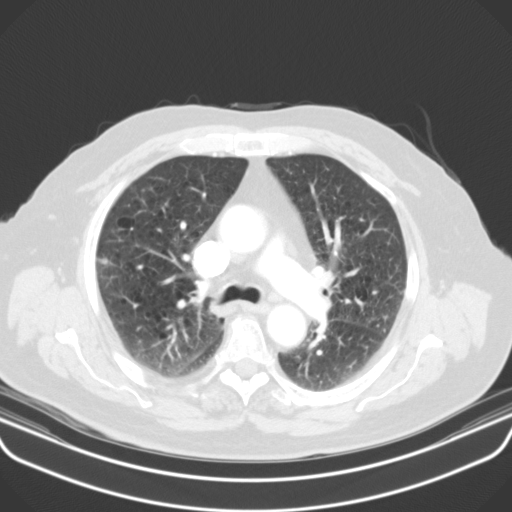
Axial chest CT slice 75 of 107 (counted from the lowest slice); 3.00 mm thick, image width 380 mm. Pulmonary nodule outlined by three of the four readers; box left=100, top=258, right=108, bottom=265 (the union of the readers' outlines on this slice); median longest diameter on this slice 6.3 mm (readers' outlines 5.4–6.6 mm). Median ratings and the readers' spread, for the whole nodule: median texture 4/5 (readers ranged 3/5 (part-solid) to 5/5 (solid)); margin 2/5 at the median of three readers, spread 2/5 to 3/5; sphericity 3/5 (ovoid) at the median of three readers, spread 2/5 to 4/5; calcification absent, all three readers agreeing; internal structure soft tissue from all three readers; subtlety 4/5 at the median of three readers, spread 3–4; malignancy likelihood 3/5, all three readers agreeing. Scale key (1–5): texture non-solid→solid, margin indistinct→circumscribed, sphericity linear→round, subtlety extremely subtle→obvious, malignancy likelihood highly unlikely→highly suspicious of cancer. Box edges are in pixels from the top-left corner of the image.
Acquired at 130 kVp and reconstructed with the B31s kernel.